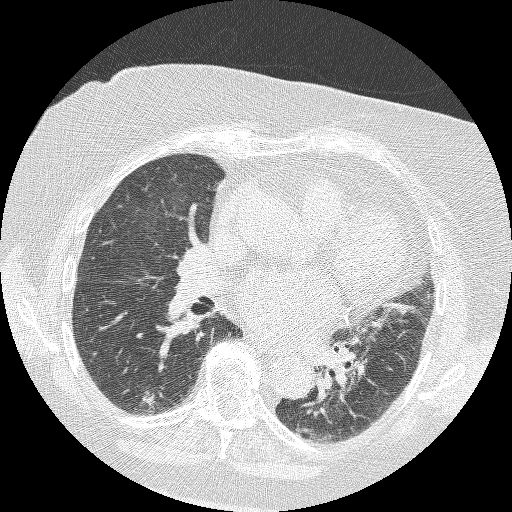
One axial slice (137 of 235, counting up from the lowest) of a chest CT acquired at 120 kVp with the BONE kernel; the image is 320 mm wide and the slice is 1.25 mm thick.
Pulmonary nodule at left=139, top=389, right=156, bottom=410 (box = the union of the readers' outlines on this slice), outlined by two of the four readers; median longest diameter on this slice 10.9 mm (readers' outlines 8.1–13.7 mm). Median ratings and the readers' spread, for the whole nodule: texture 5/5 (solid), both readers agreeing; median margin 3.5/5 (readers ranged 2/5 to 5/5 (circumscribed)); sphericity 1.5/5 at the median of two readers, spread 1/5 (linear) to 2/5; calcification absent from both readers; internal structure soft tissue, both readers agreeing; subtlety 5/5 from both readers; malignancy likelihood 3/5, both readers agreeing. Scale key (1–5): texture non-solid→solid, margin indistinct→circumscribed, sphericity linear→round, subtlety extremely subtle→obvious, malignancy likelihood highly unlikely→highly suspicious of cancer. Box edges are in pixels from the top-left corner of the image.